Axial chest CT slice 41 of 141 (counted from the lowest slice); tube voltage 120 kVp, convolution kernel STANDARD; slices 2.50 mm thick, image width 360 mm.
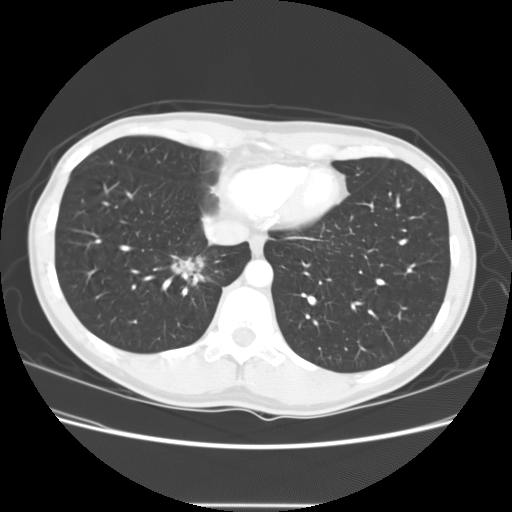
Pulmonary nodule outlined four times (the source holds one more outline, not used); box left=168, top=252, right=208, bottom=289 (the union of the readers' outlines on this slice); median longest diameter on this slice 27.0 mm (readers' outlines 24.3–33.9 mm). Ratings, median across the readers with their spread, for the whole nodule: texture 5/5 (solid) from all four readers; median margin 3/5 (readers ranged 1/5 (indistinct) to 3/5); median sphericity 3.5/5 (readers ranged 3/5 (ovoid) to 4/5); calcification absent from all four readers; internal structure split among the readers: air (two), soft tissue (two); subtlety 5/5, all four readers agreeing; malignancy likelihood 5/5 from all four readers. Scale key (1–5): texture non-solid→solid, margin indistinct→circumscribed, sphericity linear→round, subtlety extremely subtle→obvious, malignancy likelihood highly unlikely→highly suspicious of cancer. Box edges are in pixels from the top-left corner of the image.